Chest CT, axial plane, 120 kVp, kernel LUNG. Slice 109/133 from the bottom of the scan; thickness 2.50 mm; image width 360 mm.
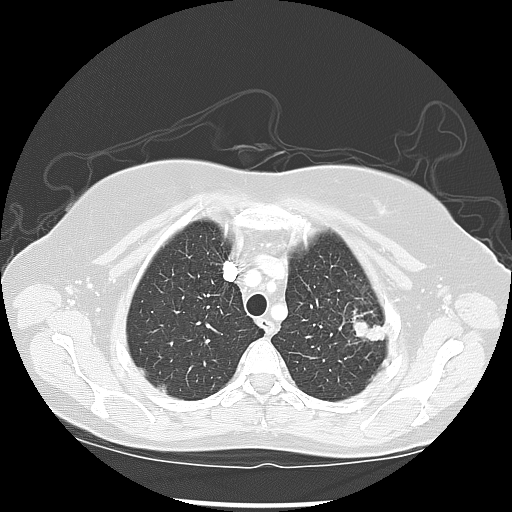
Pulmonary nodule at left=352, top=320, right=387, bottom=342 (box = the union of the readers' outlines on this slice), outlined by all four readers; longest diameter on this slice 24.8 mm on average over the four outlines (24.3–25.6 mm). Ratings, by the readers' most common answer with dissent counted, for the whole nodule: texture 5/5 (solid), all four readers agreeing; margin split among the readers: 2/5 (one), 3/5 (one), 4/5 (one), 5/5 (circumscribed) (one); most readers (three of four) put sphericity at 3/5 (ovoid), others 5/5 (round) (one); calcification absent, all four readers agreeing; internal structure soft tissue from all four readers; subtlety 5/5 from all four readers; malignancy likelihood split among the readers: 3/5 (two), 5/5 (two). Scale key (1–5): texture non-solid→solid, margin indistinct→circumscribed, sphericity linear→round, subtlety extremely subtle→obvious, malignancy likelihood highly unlikely→highly suspicious of cancer. Box edges are in pixels from the top-left corner of the image.